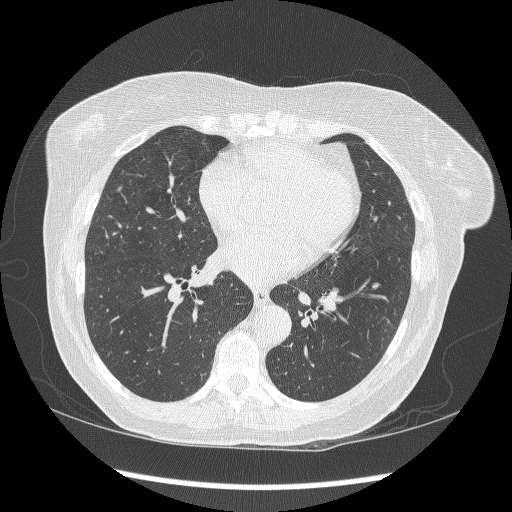
Axial chest CT slice 137 of 268 (counted from the lowest slice); tube voltage 120 kVp, convolution kernel BONE; slices 1.25 mm thick, image width 360 mm.
Pulmonary nodule outlined by one of the four readers; box left=116, top=186, right=122, bottom=192 (that reader's outline on this slice); longest diameter on this slice 5.5 mm. Ratings by that reader, for the whole nodule: texture 5/5 (solid); margin 4/5; sphericity 4/5; calcification absent; internal structure soft tissue; subtlety 2/5; malignancy likelihood 3/5. Scale key (1–5): texture non-solid→solid, margin indistinct→circumscribed, sphericity linear→round, subtlety extremely subtle→obvious, malignancy likelihood highly unlikely→highly suspicious of cancer. Box edges are in pixels from the top-left corner of the image.